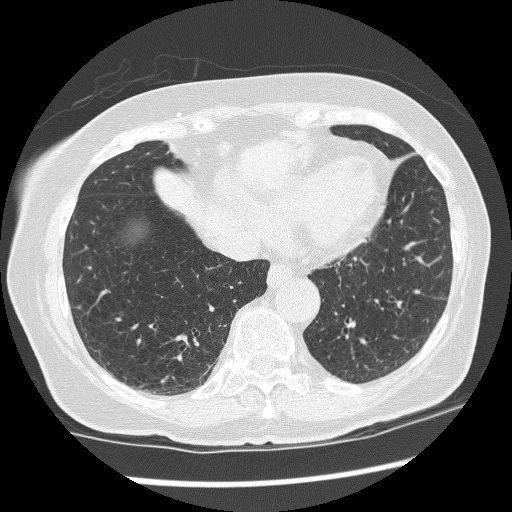
Chest CT, axial plane, 120 kVp, kernel BONE. Slice 87/247 from the bottom of the scan; thickness 1.25 mm; image width 329 mm.
Pulmonary nodule outlined by all four readers, three of them on this slice; box left=78, top=306, right=81, bottom=309 (the union of the readers' outlines on this slice); median longest diameter on this slice 2.7 mm (readers' outlines 2.3–2.7 mm). Median ratings and the readers' spread, for the whole nodule: texture 5/5 (solid), all four readers agreeing; median margin 4.5/5 (readers ranged 4/5 to 5/5 (circumscribed)); median sphericity 5/5 (round) (readers ranged 4/5 to 5/5 (round)); calcification absent from all four readers; internal structure soft tissue from all four readers; median subtlety 3/5 (readers ranged 2–5); malignancy likelihood 3/5 from all four readers. Scale key (1–5): texture non-solid→solid, margin indistinct→circumscribed, sphericity linear→round, subtlety extremely subtle→obvious, malignancy likelihood highly unlikely→highly suspicious of cancer. Box edges are in pixels from the top-left corner of the image.